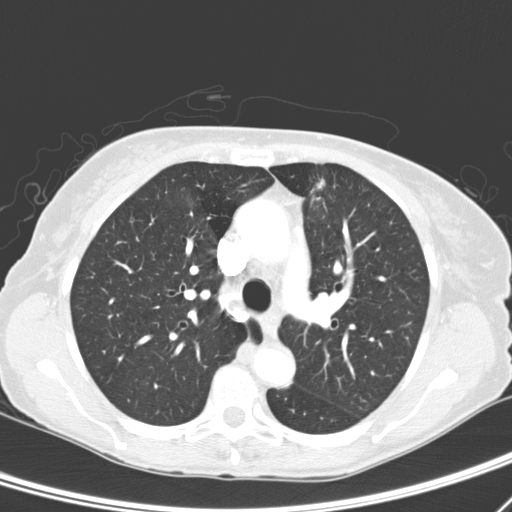
One axial slice (193 of 276, counting up from the lowest) of a chest CT acquired at 120 kVp with the D kernel; the image is 316 mm wide and the slice is 2.00 mm thick.
Pulmonary nodule at left=311, top=178, right=327, bottom=193 (box = the union of the readers' outlines on this slice), outlined by three of the four readers; the three outlines give a longest diameter on this slice between 5.8 and 11.4 mm. Ratings across the readers, for the whole nodule: texture from 4/5 to 5/5 (solid) across the three readers; margin from 2/5 to 4/5 across the three readers; sphericity from 3/5 (ovoid) to 4/5 across the three readers; calcification absent from all three readers; internal structure soft tissue, all three readers agreeing; subtlety 5/5 from all three readers; malignancy likelihood 5/5, all three readers agreeing. Scale key (1–5): texture non-solid→solid, margin indistinct→circumscribed, sphericity linear→round, subtlety extremely subtle→obvious, malignancy likelihood highly unlikely→highly suspicious of cancer. Box edges are in pixels from the top-left corner of the image.